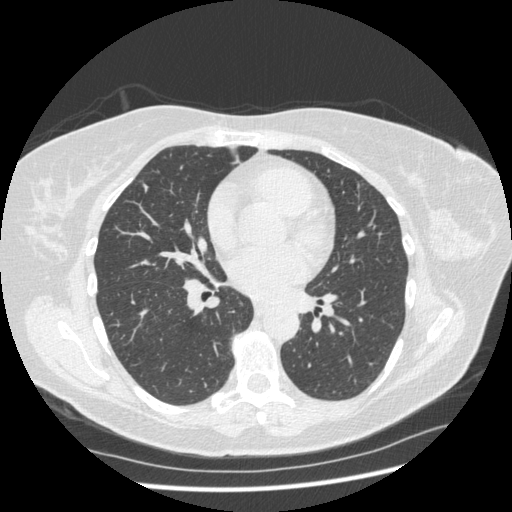
One axial slice (213 of 436, counting up from the lowest) of a chest CT acquired at 120 kVp with the STANDARD kernel; the image is 360 mm wide and the slice is 1.25 mm thick.
Pulmonary nodule outlined by two of the four readers, one of them on this slice; box left=143, top=183, right=149, bottom=193 (the one reader's outline on this slice); longest diameter on this slice 7.3 mm. Ratings, by the readers' most common answer with dissent counted, for the whole nodule: texture 5/5 (solid) from both readers; margin split among the readers: 3/5 (one), 4/5 (one); sphericity split among the readers: 3/5 (ovoid) (one), 4/5 (one); calcification absent, both readers agreeing; internal structure soft tissue from both readers; subtlety split among the readers: 3/5 (one), 4/5 (one); malignancy likelihood split among the readers: 2/5 (one), 4/5 (one). Scale key (1–5): texture non-solid→solid, margin indistinct→circumscribed, sphericity linear→round, subtlety extremely subtle→obvious, malignancy likelihood highly unlikely→highly suspicious of cancer. Box edges are in pixels from the top-left corner of the image.